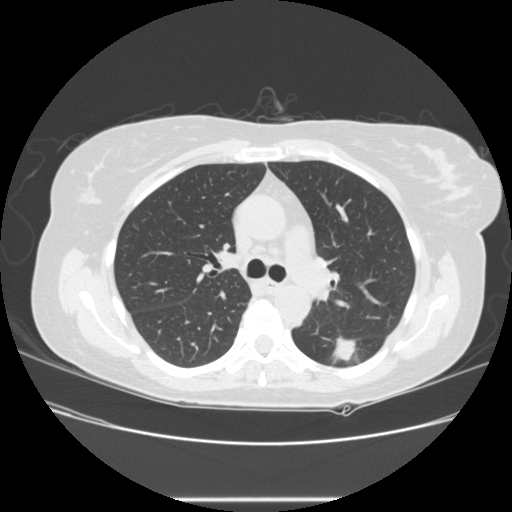
Axial chest CT slice 163 of 245 (counted from the lowest slice); tube voltage 120 kVp, convolution kernel STANDARD; slices 1.25 mm thick, image width 374 mm.
Pulmonary nodule, outlined by all four readers. Box on this slice left=331, top=336, right=361, bottom=365, the union of the readers' outlines on this slice; longest diameter on this slice 22.1 mm on average over the four outlines (19.5–29.4 mm). The readers' prevailing ratings and who disagreed, for the whole nodule: texture 5/5 (solid), all four readers agreeing; margin 4/5 by two of four readers; the rest gave 1/5 (indistinct) (one), 3/5 (one); sphericity 2/5 by two of four readers; the rest gave 3/5 (ovoid) (one), 4/5 (one); calcification absent, all four readers agreeing; internal structure soft tissue, all four readers agreeing; subtlety 5/5 from all four readers; malignancy likelihood 5/5 by three of four readers; the rest gave 4/5 (one). Scale key (1–5): texture non-solid→solid, margin indistinct→circumscribed, sphericity linear→round, subtlety extremely subtle→obvious, malignancy likelihood highly unlikely→highly suspicious of cancer. Box edges are in pixels from the top-left corner of the image.